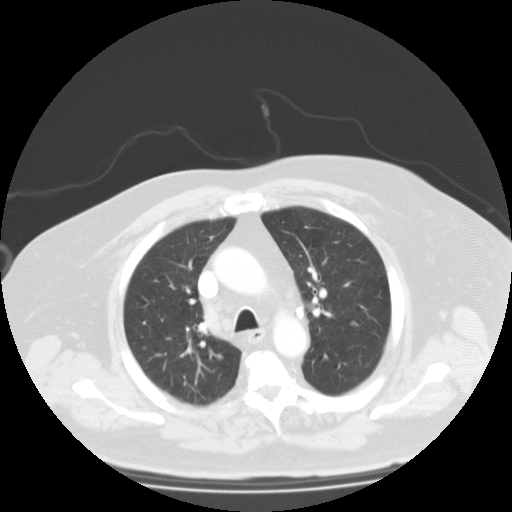
Chest CT, axial plane, 135 kVp, kernel FC01. Slice 86/123 from the bottom of the scan; thickness 3.00 mm; image width 449 mm.
Pulmonary nodule at left=216, top=353, right=223, bottom=361 (box = the union of the readers' outlines on this slice), outlined by two of the four readers; longest diameter on this slice 6.4 mm on average over the two outlines (5.9–6.8 mm). Ratings, by the readers' most common answer with dissent counted, for the whole nodule: texture split among the readers: 1/5 (non-solid) (one), 5/5 (solid) (one); margin split among the readers: 4/5 (one), 5/5 (circumscribed) (one); sphericity split among the readers: 4/5 (one), 5/5 (round) (one); calcification absent from both readers; internal structure soft tissue from both readers; subtlety split among the readers: 1/5 (one), 4/5 (one); malignancy likelihood 2/5 from both readers. Scale key (1–5): texture non-solid→solid, margin indistinct→circumscribed, sphericity linear→round, subtlety extremely subtle→obvious, malignancy likelihood highly unlikely→highly suspicious of cancer. Box edges are in pixels from the top-left corner of the image.